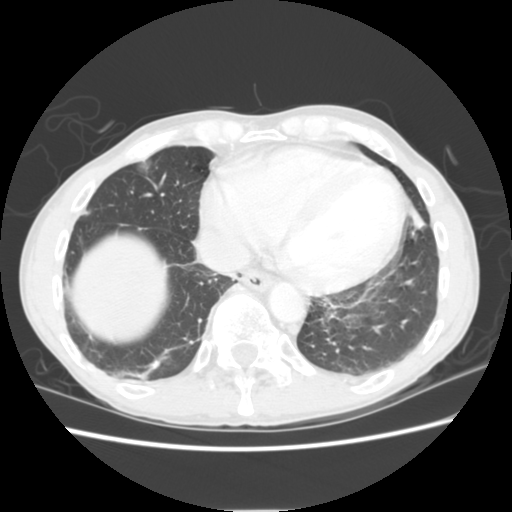
Axial chest CT slice 63 of 255 (counted from the lowest slice); tube voltage 120 kVp, convolution kernel STANDARD; slices 2.50 mm thick, image width 340 mm.
Pulmonary nodule, outlined by all four readers, three of them on this slice. Box on this slice left=136, top=159, right=152, bottom=175, the union of the readers' outlines on this slice; longest diameter on this slice 11.1 mm on average over the three outlines (10.7–11.4 mm). Ratings, by the readers' most common answer with dissent counted, for the whole nodule: texture 5/5 (solid) from all four readers; margin split among the readers: 4/5 (two), 5/5 (circumscribed) (two); sphericity 4/5 by two of four readers; the rest gave 3/5 (ovoid) (one), 5/5 (round) (one); calcification absent from all four readers; internal structure soft tissue, all four readers agreeing; subtlety 5/5, all four readers agreeing; malignancy likelihood 5/5 by three of four readers; the rest gave 3/5 (one). Scale key (1–5): texture non-solid→solid, margin indistinct→circumscribed, sphericity linear→round, subtlety extremely subtle→obvious, malignancy likelihood highly unlikely→highly suspicious of cancer. Box edges are in pixels from the top-left corner of the image.